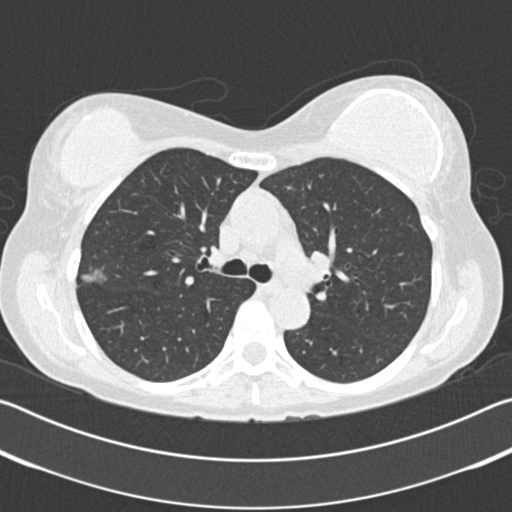
Slice 122/183 of a chest CT, counting up from the lowest; image width 340 mm, slice thickness 2.00 mm. Pulmonary nodule outlined by three of the four readers, one of them on this slice; box left=79, top=267, right=108, bottom=284 (the one reader's outline on this slice); longest diameter on this slice 19.4 mm. Ratings, median across the readers with their spread, for the whole nodule: median texture 4/5 (readers ranged 3/5 (part-solid) to 5/5 (solid)); margin 3/5 at the median of three readers, spread 2/5 to 5/5 (circumscribed); sphericity 5/5 (round) at the median of three readers, spread 4/5 to 5/5 (round); calcification: absent (two), solid calcification (one); internal structure soft tissue from all three readers; subtlety 5/5 at the median of three readers, spread 2–5; median malignancy likelihood 3/5 (readers ranged 1–5). Scale key (1–5): texture non-solid→solid, margin indistinct→circumscribed, sphericity linear→round, subtlety extremely subtle→obvious, malignancy likelihood highly unlikely→highly suspicious of cancer. Box edges are in pixels from the top-left corner of the image.
Tube voltage 120 kVp; convolution kernel B30f.